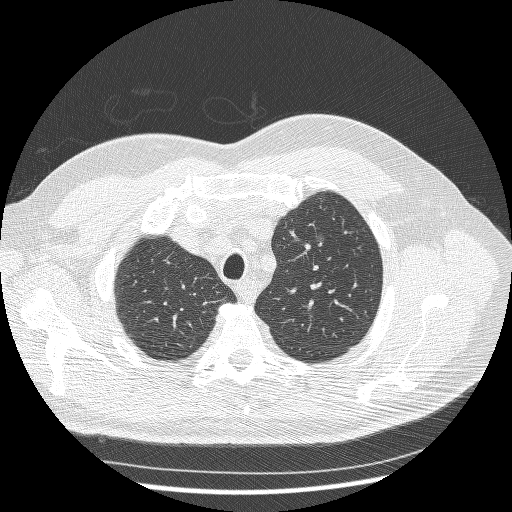
Axial chest CT slice 216 of 250 (counted from the lowest slice); tube voltage 120 kVp, convolution kernel BONE; slices 1.25 mm thick, image width 369 mm.
Pulmonary nodule outlined by three of the four readers; box left=314, top=231, right=327, bottom=242 (the union of the readers' outlines on this slice); the three outlines give a longest diameter on this slice between 9.8 and 10.3 mm. The readers' ratings, as ranges where they differ, for the whole nodule: texture 1/5 (non-solid), all three readers agreeing; margin from 1/5 (indistinct) to 2/5 across the three readers; sphericity from 2/5 to 5/5 (round) across the three readers; calcification absent, all three readers agreeing; internal structure soft tissue, all three readers agreeing; subtlety rated between 1 and 2 out of 5 by the three readers; malignancy likelihood from 3/5 to 4/5 across the three readers. Scale key (1–5): texture non-solid→solid, margin indistinct→circumscribed, sphericity linear→round, subtlety extremely subtle→obvious, malignancy likelihood highly unlikely→highly suspicious of cancer. Box edges are in pixels from the top-left corner of the image.